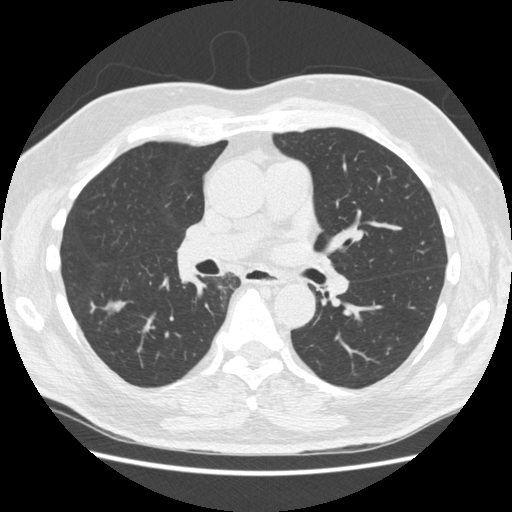
Axial chest CT slice 285 of 557 (counted from the lowest slice); tube voltage 120 kVp, convolution kernel STANDARD; slices 1.25 mm thick, image width 360 mm.
Pulmonary nodule at left=98, top=300, right=127, bottom=315 (box = the union of the readers' outlines on this slice), outlined by all four readers; longest diameter on this slice 16.3 mm on average over the four outlines (14.5–19.4 mm). The readers' prevailing ratings and who disagreed, for the whole nodule: texture 5/5 (solid) by three of four readers; the rest gave 4/5 (one); margin 3/5 by two of four readers; the rest gave 4/5 (one), 5/5 (circumscribed) (one); sphericity 3/5 (ovoid) by three of four readers; the rest gave 2/5 (one); calcification absent, all four readers agreeing; internal structure soft tissue, all four readers agreeing; subtlety 5/5 by three of four readers; the rest gave 4/5 (one); malignancy likelihood 4/5 by two of four readers; the rest gave 2/5 (one), 5/5 (one). Scale key (1–5): texture non-solid→solid, margin indistinct→circumscribed, sphericity linear→round, subtlety extremely subtle→obvious, malignancy likelihood highly unlikely→highly suspicious of cancer. Box edges are in pixels from the top-left corner of the image.